One axial slice (92 of 253, counting up from the lowest) of a chest CT acquired at 120 kVp with the STANDARD kernel; the image is 380 mm wide and the slice is 1.25 mm thick.
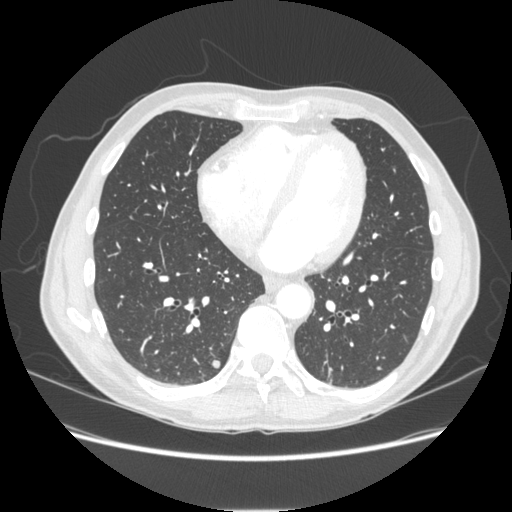
Pulmonary nodule outlined by all four readers; box left=211, top=360, right=220, bottom=369 (the union of the readers' outlines on this slice); longest diameter on this slice 7.2 mm on average over the four outlines (7.0–7.4 mm). Ratings, by the readers' most common answer with dissent counted, for the whole nodule: texture 5/5 (solid) from all four readers; most readers (three of four) put margin at 5/5 (circumscribed), others 4/5 (one); sphericity split among the readers: 4/5 (two), 5/5 (round) (two); calcification absent from all four readers; internal structure soft tissue from all four readers; subtlety split among the readers: 3/5 (two), 4/5 (two); malignancy likelihood 2/5 by two of four readers; the rest gave 3/5 (one), 4/5 (one). Scale key (1–5): texture non-solid→solid, margin indistinct→circumscribed, sphericity linear→round, subtlety extremely subtle→obvious, malignancy likelihood highly unlikely→highly suspicious of cancer. Box edges are in pixels from the top-left corner of the image.